One axial slice (290 of 326, counting up from the lowest) of a chest CT acquired at 120 kVp with the B45f kernel; the image is 330 mm wide and the slice is 1.00 mm thick.
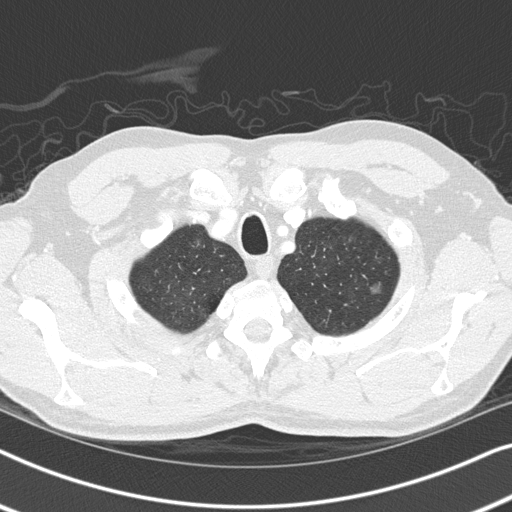
Pulmonary nodule at left=368, top=280, right=383, bottom=295 (box = the union of the readers' outlines on this slice), outlined by all four readers; the four outlines give a longest diameter on this slice between 8.8 and 11.6 mm. Ratings across the readers, for the whole nodule: texture from 1/5 (non-solid) to 4/5 across the four readers; margin from 1/5 (indistinct) to 5/5 (circumscribed) across the four readers; sphericity from 4/5 to 5/5 (round) across the four readers; calcification absent from all four readers; internal structure soft tissue, all four readers agreeing; subtlety 1–4/5 (the readers disagree); malignancy likelihood 2–3/5 (the readers disagree). Scale key (1–5): texture non-solid→solid, margin indistinct→circumscribed, sphericity linear→round, subtlety extremely subtle→obvious, malignancy likelihood highly unlikely→highly suspicious of cancer. Box edges are in pixels from the top-left corner of the image.